Axial chest CT slice 322 of 535 (counted from the lowest slice); tube voltage 120 kVp, convolution kernel STANDARD; slices 1.25 mm thick, image width 340 mm.
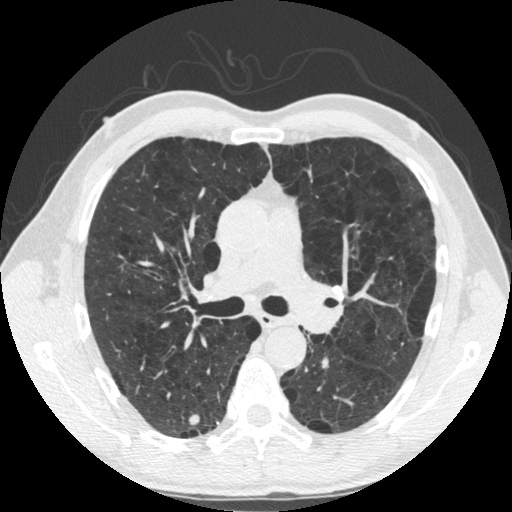
Pulmonary nodule at left=189, top=413, right=200, bottom=426 (box = the union of the readers' outlines on this slice), outlined by all four readers; median longest diameter on this slice 8.5 mm (readers' outlines 8.3–9.4 mm). Ratings, median across the readers with their spread, for the whole nodule: texture 5/5 (solid) from all four readers; margin 5/5 (circumscribed) from all four readers; median sphericity 4.5/5 (readers ranged 3/5 (ovoid) to 5/5 (round)); calcification: absent (three), laminated calcification (one); internal structure soft tissue from all four readers; subtlety 5/5, all four readers agreeing; malignancy likelihood 2.5/5 at the median of four readers, spread 1–5. Scale key (1–5): texture non-solid→solid, margin indistinct→circumscribed, sphericity linear→round, subtlety extremely subtle→obvious, malignancy likelihood highly unlikely→highly suspicious of cancer. Box edges are in pixels from the top-left corner of the image.